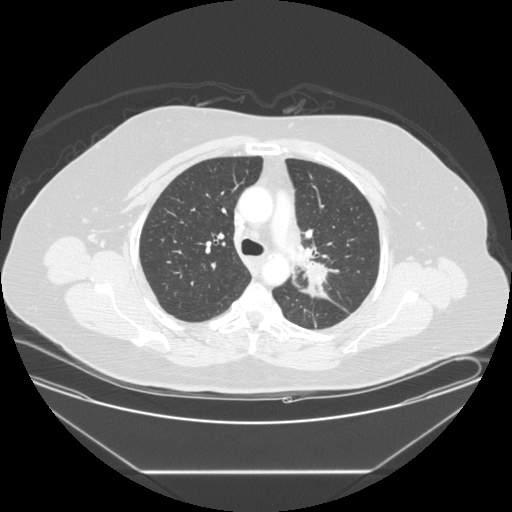
This is axial slice 161 of 225 (slice 1 is the lowest) of a chest CT; the image is 424 mm wide and the slice is 1.25 mm thick. Pulmonary nodule outlined by one of the four readers; box left=300, top=262, right=327, bottom=296 (that reader's outline on this slice); longest diameter on this slice 33.5 mm. Ratings by that reader, for the whole nodule: texture 5/5 (solid); margin 2/5; sphericity 3/5 (ovoid); calcification absent; internal structure soft tissue; subtlety 5/5; malignancy likelihood 5/5. Scale key (1–5): texture non-solid→solid, margin indistinct→circumscribed, sphericity linear→round, subtlety extremely subtle→obvious, malignancy likelihood highly unlikely→highly suspicious of cancer. Box edges are in pixels from the top-left corner of the image.
Acquired at 120 kVp and reconstructed with the STANDARD kernel.